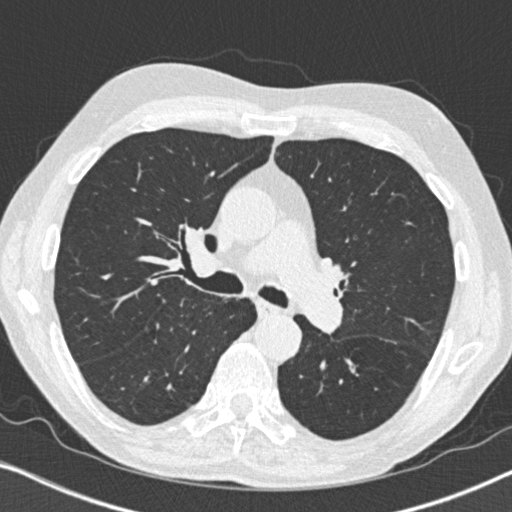
Axial slice 484 of 764 of a chest CT (slice 1 is the lowest), reconstructed with the B31f kernel at 120 kVp; 1.00 mm slice thickness and 331 mm image width.
Pulmonary nodule outlined by two of the four readers, one of them on this slice; box left=356, top=373, right=359, bottom=377 (the one reader's outline on this slice); longest diameter on this slice 2.9 mm. Ratings, median across the readers with their spread, for the whole nodule: texture 5/5 (solid), both readers agreeing; margin 5/5 (circumscribed) from both readers; sphericity 4.5/5 at the median of two readers, spread 4/5 to 5/5 (round); calcification solid calcification, both readers agreeing; internal structure soft tissue from both readers; subtlety 5/5, both readers agreeing; malignancy likelihood 1/5 from both readers. Scale key (1–5): texture non-solid→solid, margin indistinct→circumscribed, sphericity linear→round, subtlety extremely subtle→obvious, malignancy likelihood highly unlikely→highly suspicious of cancer. Box edges are in pixels from the top-left corner of the image.